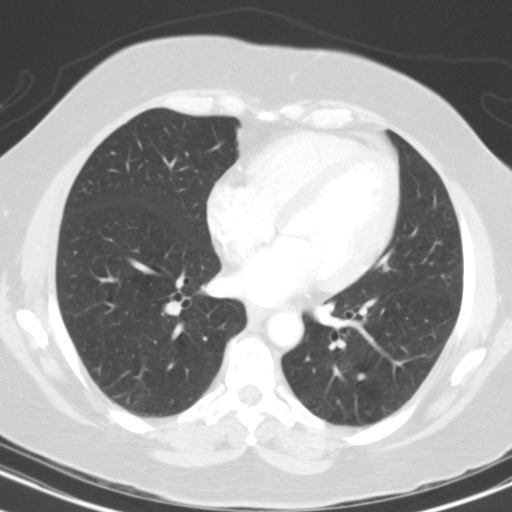
Axial chest CT slice 59 of 114 (counted from the lowest slice); 3.00 mm thick, image width 316 mm. Pulmonary nodule at left=356, top=373, right=367, bottom=381 (box = the union of the readers' outlines on this slice), outlined by all four readers, three of them on this slice; median longest diameter on this slice 5.8 mm (readers' outlines 4.5–7.2 mm). Median ratings and the readers' spread, for the whole nodule: texture 5/5 (solid) from all four readers; median margin 5/5 (circumscribed) (readers ranged 4/5 to 5/5 (circumscribed)); sphericity 5/5 (round), all four readers agreeing; calcification solid calcification from all four readers; internal structure soft tissue from all four readers; median subtlety 5/5 (readers ranged 4–5); malignancy likelihood 1/5, all four readers agreeing. Scale key (1–5): texture non-solid→solid, margin indistinct→circumscribed, sphericity linear→round, subtlety extremely subtle→obvious, malignancy likelihood highly unlikely→highly suspicious of cancer. Box edges are in pixels from the top-left corner of the image.
Acquired at 130 kVp and reconstructed with the B31s kernel.